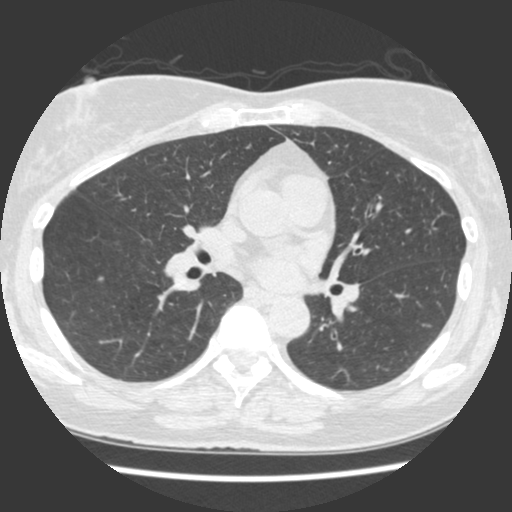
One axial slice (199 of 429, counting up from the lowest) of a chest CT acquired at 120 kVp with the STANDARD kernel; the image is 300 mm wide and the slice is 1.25 mm thick.
Pulmonary nodule, outlined by all four readers. Box on this slice left=96, top=276, right=105, bottom=282, the union of the readers' outlines on this slice; longest diameter on this slice 4.9 mm on average over the four outlines (4.5–5.4 mm). The readers' prevailing ratings and who disagreed, for the whole nodule: texture split among the readers: 4/5 (two), 5/5 (solid) (two); most readers (three of four) put margin at 3/5, others 5/5 (circumscribed) (one); sphericity 4/5 by two of four readers; the rest gave 2/5 (one), 3/5 (ovoid) (one); calcification absent, all four readers agreeing; internal structure soft tissue from all four readers; subtlety 3/5 by two of four readers; the rest gave 4/5 (one), 5/5 (one); malignancy likelihood 2/5 by two of four readers; the rest gave 3/5 (one), 4/5 (one). Scale key (1–5): texture non-solid→solid, margin indistinct→circumscribed, sphericity linear→round, subtlety extremely subtle→obvious, malignancy likelihood highly unlikely→highly suspicious of cancer. Box edges are in pixels from the top-left corner of the image.